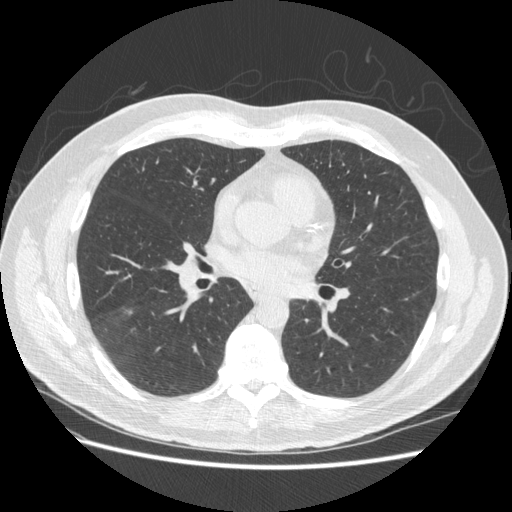
One axial slice (241 of 474, counting up from the lowest) of a chest CT acquired at 120 kVp with the STANDARD kernel; the image is 370 mm wide and the slice is 1.25 mm thick.
No nodule of 3 mm or larger was outlined by any of the four readers on this slice.